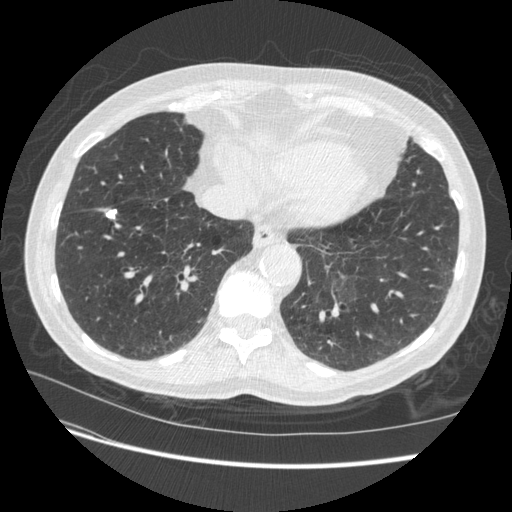
Axial chest CT slice 133 of 509 (counted from the lowest slice); tube voltage 120 kVp, convolution kernel STANDARD; slices 1.25 mm thick, image width 360 mm.
Pulmonary nodule, outlined by three of the four readers. Box on this slice left=104, top=208, right=118, bottom=220, the union of the readers' outlines on this slice; longest diameter on this slice 9.5 mm on average over the three outlines (9.2–9.8 mm). The readers' prevailing ratings and who disagreed, for the whole nodule: texture 5/5 (solid), all three readers agreeing; most readers (two of three) put margin at 5/5 (circumscribed), others 4/5 (one); sphericity 3/5 (ovoid) by two of three readers; the rest gave 4/5 (one); calcification solid calcification, all three readers agreeing; internal structure soft tissue, all three readers agreeing; most readers (two of three) put subtlety at 5/5, others 4/5 (one); malignancy likelihood 1/5 from all three readers. Scale key (1–5): texture non-solid→solid, margin indistinct→circumscribed, sphericity linear→round, subtlety extremely subtle→obvious, malignancy likelihood highly unlikely→highly suspicious of cancer. Box edges are in pixels from the top-left corner of the image.